Chest CT, axial plane, 120 kVp, kernel STANDARD. Slice 263/484 from the bottom of the scan; thickness 1.25 mm; image width 300 mm.
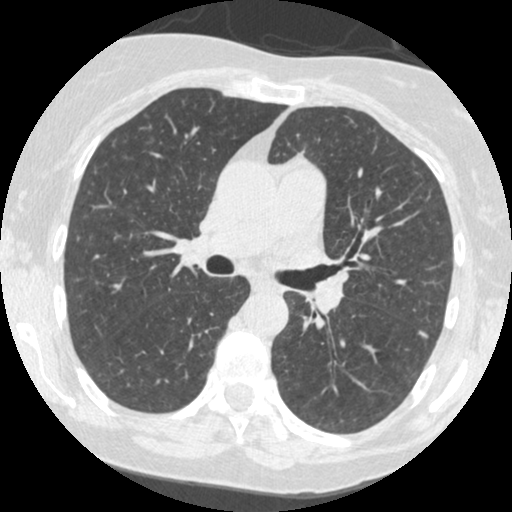
Pulmonary nodule at left=417, top=329, right=429, bottom=339 (box = the union of the readers' outlines on this slice), outlined by all four readers; longest diameter on this slice 6.0 mm on average over the four outlines (2.5–7.6 mm). The readers' prevailing ratings and who disagreed, for the whole nodule: texture 5/5 (solid) from all four readers; margin split among the readers: 4/5 (two), 5/5 (circumscribed) (two); sphericity split among the readers: 3/5 (ovoid) (two), 4/5 (two); calcification absent from all four readers; internal structure soft tissue from all four readers; most readers (three of four) put subtlety at 5/5, others 4/5 (one); malignancy likelihood 2/5 by three of four readers; the rest gave 4/5 (one). Scale key (1–5): texture non-solid→solid, margin indistinct→circumscribed, sphericity linear→round, subtlety extremely subtle→obvious, malignancy likelihood highly unlikely→highly suspicious of cancer. Box edges are in pixels from the top-left corner of the image.